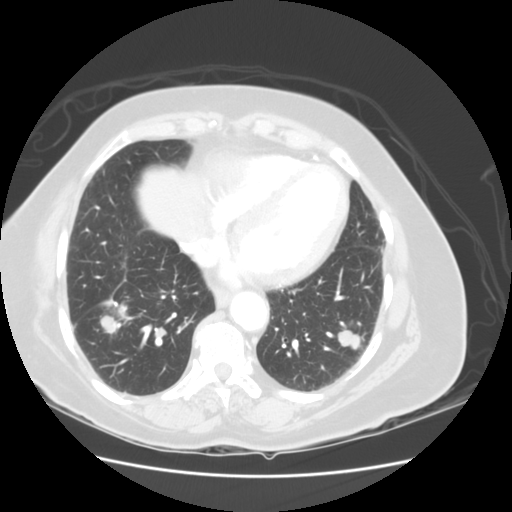
This is axial slice 36 of 114 (slice 1 is the lowest) of a chest CT; the image is 360 mm wide and the slice is 2.50 mm thick. Two pulmonary nodules are outlined on this slice; from the image's left to its right: (1) Pulmonary nodule outlined by three of the four readers; box left=98, top=306, right=126, bottom=334 (the union of the readers' outlines on this slice); median longest diameter on this slice 14.2 mm (readers' outlines 13.5–22.4 mm). Median ratings and the readers' spread, for the whole nodule: texture 5/5 (solid) from all three readers; margin 4/5 at the median of three readers, spread 4/5 to 5/5 (circumscribed); sphericity 3/5 (ovoid) at the median of three readers, spread 3/5 (ovoid) to 4/5; calcification absent from all three readers; internal structure soft tissue from all three readers; subtlety 5/5 from all three readers; median malignancy likelihood 5/5 (readers ranged 3–5). (2) Pulmonary nodule, outlined by two of the four readers. Box on this slice left=338, top=330, right=363, bottom=350, the union of the readers' outlines on this slice; median longest diameter on this slice 18.3 mm (readers' outlines 17.2–19.4 mm). Median ratings and the readers' spread, for the whole nodule: texture 5/5 (solid), both readers agreeing; margin 4/5, both readers agreeing; sphericity 3/5 (ovoid) from both readers; calcification absent, both readers agreeing; internal structure soft tissue from both readers; subtlety 5/5 from both readers; malignancy likelihood 5/5, both readers agreeing. Scale key (1–5): texture non-solid→solid, margin indistinct→circumscribed, sphericity linear→round, subtlety extremely subtle→obvious, malignancy likelihood highly unlikely→highly suspicious of cancer. Box edges are in pixels from the top-left corner of the image.
Acquired at 120 kVp and reconstructed with the STANDARD kernel.